Chest CT, axial plane, 120 kVp, kernel STANDARD. Slice 162/233 from the bottom of the scan; thickness 1.25 mm; image width 340 mm.
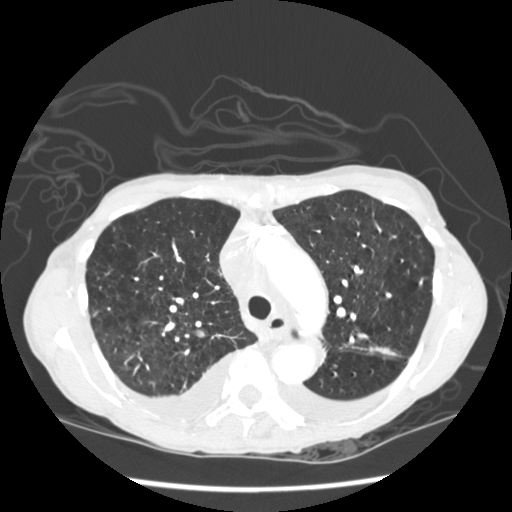
Pulmonary nodule at left=192, top=330, right=206, bottom=338 (box = the union of the readers' outlines on this slice), outlined by all four readers, three of them on this slice; longest diameter on this slice 7.1–9.7 mm across the three outlines. The readers' ratings, as ranges where they differ, for the whole nodule: texture 5/5 (solid) from all four readers; margin from 4/5 to 5/5 (circumscribed) across the four readers; sphericity from 3/5 (ovoid) to 4/5 across the four readers; calcification absent, all four readers agreeing; internal structure soft tissue from all four readers; subtlety from 4/5 to 5/5 across the four readers; malignancy likelihood rated between 2 and 4 out of 5 by the four readers. Scale key (1–5): texture non-solid→solid, margin indistinct→circumscribed, sphericity linear→round, subtlety extremely subtle→obvious, malignancy likelihood highly unlikely→highly suspicious of cancer. Box edges are in pixels from the top-left corner of the image.